Axial chest CT slice 237 of 300 (counted from the lowest slice); tube voltage 120 kVp, convolution kernel D; slices 2.00 mm thick, image width 347 mm.
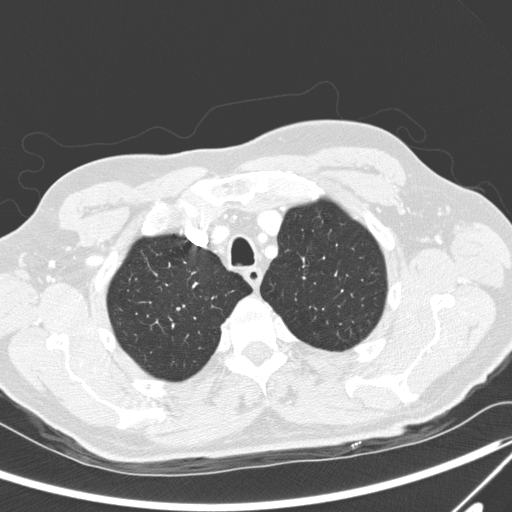
Pulmonary nodule at left=176, top=306, right=181, bottom=311 (box = that reader's outline on this slice), outlined by one of the four readers; longest diameter on this slice 4.3 mm. Ratings by that reader, for the whole nodule: texture 5/5 (solid); margin 4/5; sphericity 5/5 (round); calcification absent; internal structure soft tissue; subtlety 5/5; malignancy likelihood 3/5. Scale key (1–5): texture non-solid→solid, margin indistinct→circumscribed, sphericity linear→round, subtlety extremely subtle→obvious, malignancy likelihood highly unlikely→highly suspicious of cancer. Box edges are in pixels from the top-left corner of the image.